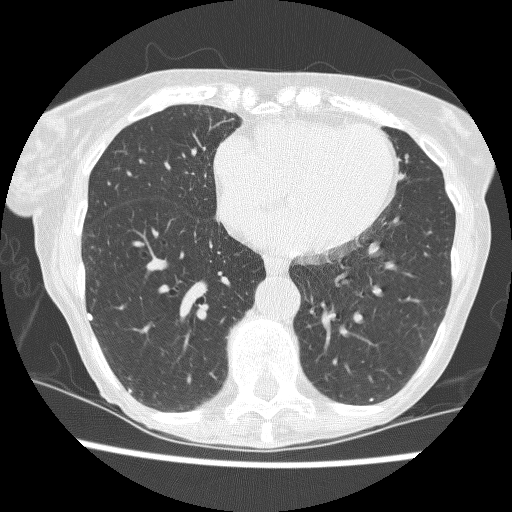
Axial slice 93 of 240 of a chest CT (slice 1 is the lowest), reconstructed with the BONE kernel at 120 kVp; 1.25 mm slice thickness and 290 mm image width.
Pulmonary nodule at left=87, top=313, right=93, bottom=321 (box = that reader's outline on this slice), outlined by one of the four readers; longest diameter on this slice 5.1 mm. That reader's ratings, for the whole nodule: texture 5/5 (solid); margin 5/5 (circumscribed); sphericity 3/5 (ovoid); calcification solid calcification; internal structure soft tissue; subtlety 4/5; malignancy likelihood 1/5. Scale key (1–5): texture non-solid→solid, margin indistinct→circumscribed, sphericity linear→round, subtlety extremely subtle→obvious, malignancy likelihood highly unlikely→highly suspicious of cancer. Box edges are in pixels from the top-left corner of the image.